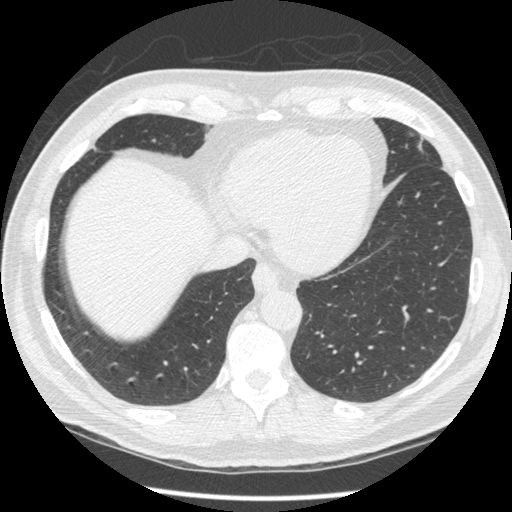
Chest CT, axial plane, 120 kVp, kernel STANDARD. Slice 106/452 from the bottom of the scan; thickness 1.25 mm; image width 360 mm.
Pulmonary nodule at left=152, top=139, right=156, bottom=143 (box = that reader's outline on this slice), outlined by one of the four readers; longest diameter on this slice 3.5 mm. Ratings by that reader, for the whole nodule: texture 5/5 (solid); margin 5/5 (circumscribed); sphericity 5/5 (round); calcification absent; internal structure soft tissue; subtlety 5/5; malignancy likelihood 3/5. Scale key (1–5): texture non-solid→solid, margin indistinct→circumscribed, sphericity linear→round, subtlety extremely subtle→obvious, malignancy likelihood highly unlikely→highly suspicious of cancer. Box edges are in pixels from the top-left corner of the image.